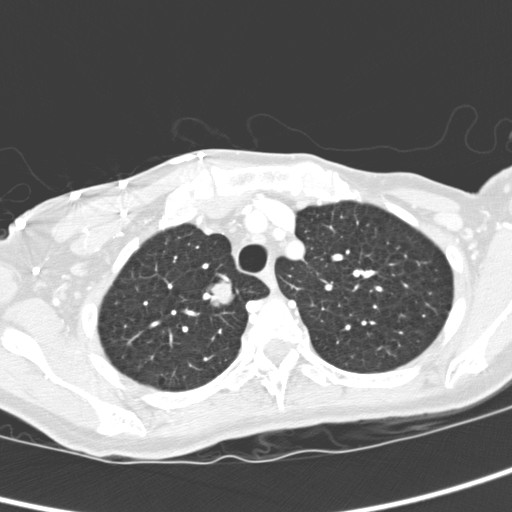
One axial slice (259 of 321, counting up from the lowest) of a chest CT acquired at 120 kVp with the D kernel; the image is 285 mm wide and the slice is 2.00 mm thick.
Pulmonary nodule at left=206, top=278, right=235, bottom=308 (box = the union of the readers' outlines on this slice), outlined by all four readers; median longest diameter on this slice 16.5 mm (readers' outlines 15.3–17.5 mm). Ratings, median across the readers with their spread, for the whole nodule: texture 5/5 (solid), all four readers agreeing; margin 5/5 (circumscribed) at the median of four readers, spread 4/5 to 5/5 (circumscribed); sphericity 5/5 (round) at the median of four readers, spread 4/5 to 5/5 (round); calcification absent, all four readers agreeing; internal structure soft tissue, all four readers agreeing; subtlety 5/5 from all four readers; malignancy likelihood 4.5/5 at the median of four readers, spread 3–5. Scale key (1–5): texture non-solid→solid, margin indistinct→circumscribed, sphericity linear→round, subtlety extremely subtle→obvious, malignancy likelihood highly unlikely→highly suspicious of cancer. Box edges are in pixels from the top-left corner of the image.